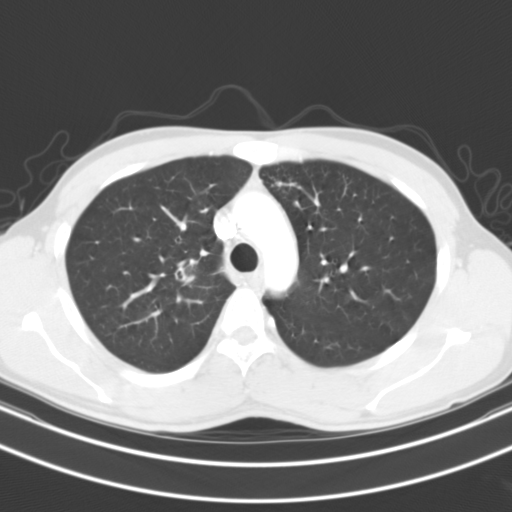
One axial slice (73 of 104, counting up from the lowest) of a chest CT acquired at 130 kVp with the B31s kernel; the image is 326 mm wide and the slice is 3.00 mm thick.
Pulmonary nodule, outlined by three of the four readers, one of them on this slice. Box on this slice left=278, top=183, right=283, bottom=186, the one reader's outline on this slice; longest diameter on this slice 3.4 mm. Median ratings and the readers' spread, for the whole nodule: texture 5/5 (solid) at the median of three readers, spread 4/5 to 5/5 (solid); margin 3/5 at the median of three readers, spread 2/5 to 4/5; median sphericity 4/5 (readers ranged 3/5 (ovoid) to 4/5); calcification absent from all three readers; internal structure soft tissue from all three readers; subtlety 5/5 at the median of three readers, spread 4–5; malignancy likelihood 4/5 at the median of three readers, spread 1–5. Scale key (1–5): texture non-solid→solid, margin indistinct→circumscribed, sphericity linear→round, subtlety extremely subtle→obvious, malignancy likelihood highly unlikely→highly suspicious of cancer. Box edges are in pixels from the top-left corner of the image.